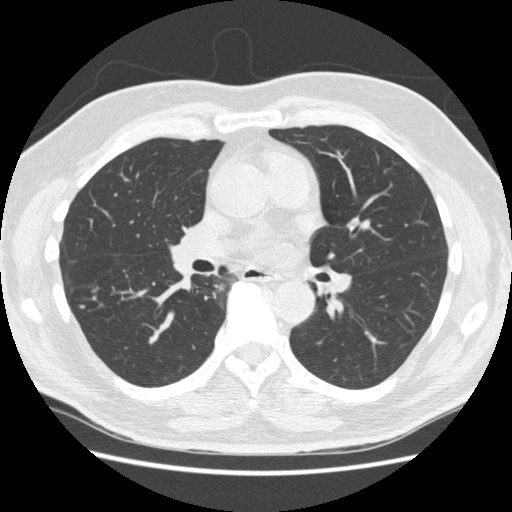
Axial chest CT slice 275 of 557 (counted from the lowest slice); tube voltage 120 kVp, convolution kernel STANDARD; slices 1.25 mm thick, image width 360 mm.
Pulmonary nodule at left=79, top=303, right=86, bottom=309 (box = the union of the readers' outlines on this slice), outlined by two of the four readers; the two outlines give a longest diameter on this slice between 4.1 and 6.0 mm. The readers' ratings, as ranges where they differ, for the whole nodule: texture 5/5 (solid), both readers agreeing; margin 5/5 (circumscribed) from both readers; sphericity from 4/5 to 5/5 (round) across the two readers; calcification absent from both readers; internal structure soft tissue from both readers; subtlety 1–4/5 (the readers disagree); malignancy likelihood from 2/5 to 3/5 across the two readers. Scale key (1–5): texture non-solid→solid, margin indistinct→circumscribed, sphericity linear→round, subtlety extremely subtle→obvious, malignancy likelihood highly unlikely→highly suspicious of cancer. Box edges are in pixels from the top-left corner of the image.